One axial slice (122 of 484, counting up from the lowest) of a chest CT acquired at 120 kVp with the STANDARD kernel; the image is 300 mm wide and the slice is 1.25 mm thick.
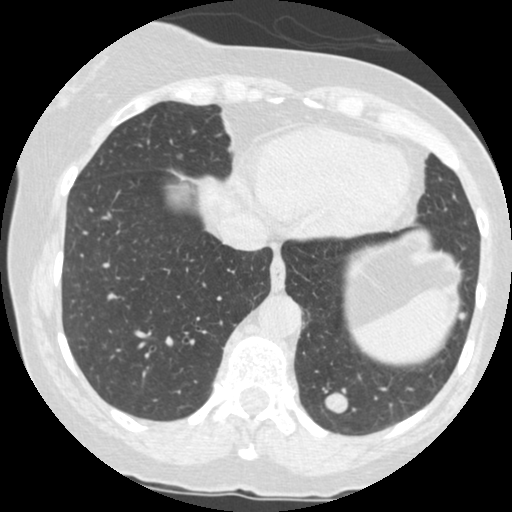
Two pulmonary nodules on this slice, listed from the image's left to its right. (1) Pulmonary nodule outlined by all four readers; box left=323, top=388, right=348, bottom=416 (the union of the readers' outlines on this slice); median longest diameter on this slice 14.8 mm (readers' outlines 12.6–16.3 mm). Median ratings and the readers' spread, for the whole nodule: texture 5/5 (solid) from all four readers; margin 5/5 (circumscribed), all four readers agreeing; sphericity 4/5 at the median of four readers, spread 3/5 (ovoid) to 5/5 (round); calcification absent from all four readers; internal structure soft tissue from all four readers; subtlety 5/5 from all four readers; median malignancy likelihood 4/5 (readers ranged 2–5). (2) Pulmonary nodule outlined by all four readers; box left=458, top=311, right=466, bottom=321 (the union of the readers' outlines on this slice); longest diameter on this slice 4.6 mm on average over the four outlines (3.7–6.1 mm). Ratings, by the readers' most common answer with dissent counted, for the whole nodule: most readers (three of four) put texture at 5/5 (solid), others 4/5 (one); margin split among the readers: 4/5 (two), 5/5 (circumscribed) (two); sphericity 4/5 by two of four readers; the rest gave 3/5 (ovoid) (one), 5/5 (round) (one); calcification absent from all four readers; internal structure soft tissue from all four readers; subtlety 4/5 by two of four readers; the rest gave 2/5 (one), 3/5 (one); malignancy likelihood 3/5 by two of four readers; the rest gave 1/5 (one), 2/5 (one). Scale key (1–5): texture non-solid→solid, margin indistinct→circumscribed, sphericity linear→round, subtlety extremely subtle→obvious, malignancy likelihood highly unlikely→highly suspicious of cancer. Box edges are in pixels from the top-left corner of the image.